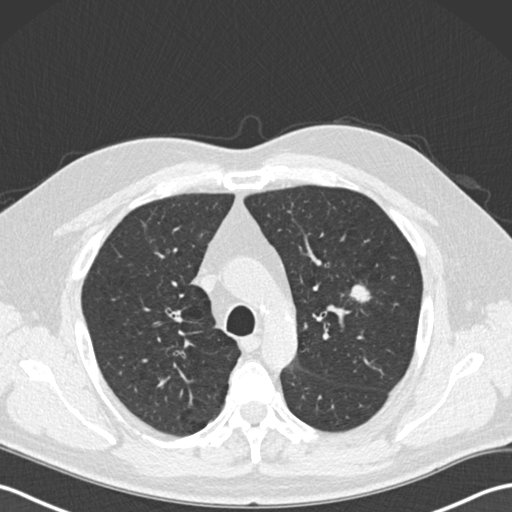
Slice 136/191 of a chest CT, counting up from the lowest; image width 350 mm, slice thickness 2.00 mm. Pulmonary nodule, outlined by all four readers. Box on this slice left=348, top=284, right=372, bottom=303, the union of the readers' outlines on this slice; median longest diameter on this slice 15.6 mm (readers' outlines 14.8–17.6 mm). Median ratings and the readers' spread, for the whole nodule: texture 5/5 (solid), all four readers agreeing; margin 4.5/5 at the median of four readers, spread 3/5 to 5/5 (circumscribed); sphericity 3.5/5 at the median of four readers, spread 3/5 (ovoid) to 4/5; calcification absent from all four readers; internal structure soft tissue from all four readers; subtlety 5/5 from all four readers; malignancy likelihood 5/5 at the median of four readers, spread 4–5. Scale key (1–5): texture non-solid→solid, margin indistinct→circumscribed, sphericity linear→round, subtlety extremely subtle→obvious, malignancy likelihood highly unlikely→highly suspicious of cancer. Box edges are in pixels from the top-left corner of the image.
Acquired at 120 kVp and reconstructed with the B30f kernel.